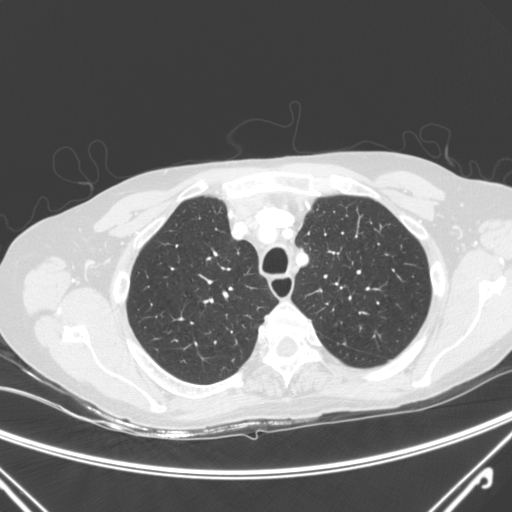
Chest CT, axial plane, 120 kVp, kernel C. Slice 234/300 from the bottom of the scan; thickness 2.00 mm; image width 366 mm.
Pulmonary nodule outlined by two of the four readers; box left=342, top=341, right=347, bottom=345 (the union of the readers' outlines on this slice); the two outlines give a longest diameter on this slice between 3.2 and 3.8 mm. The readers' ratings, as ranges where they differ, for the whole nodule: texture 5/5 (solid) from both readers; margin 5/5 (circumscribed) from both readers; sphericity from 3/5 (ovoid) to 4/5 across the two readers; calcification absent, both readers agreeing; internal structure soft tissue, both readers agreeing; subtlety from 3/5 to 5/5 across the two readers; malignancy likelihood 2/5, both readers agreeing. Scale key (1–5): texture non-solid→solid, margin indistinct→circumscribed, sphericity linear→round, subtlety extremely subtle→obvious, malignancy likelihood highly unlikely→highly suspicious of cancer. Box edges are in pixels from the top-left corner of the image.